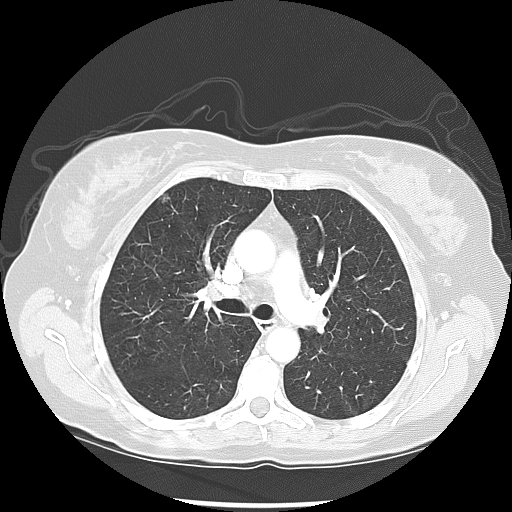
Axial slice 89 of 133 of a chest CT (slice 1 is the lowest), reconstructed with the LUNG kernel at 120 kVp; 2.50 mm slice thickness and 360 mm image width.
Pulmonary nodule, outlined by two of the four readers. Box on this slice left=158, top=193, right=171, bottom=204, the union of the readers' outlines on this slice; the two outlines give a longest diameter on this slice between 8.2 and 9.4 mm. Ratings across the readers, for the whole nodule: texture 1/5 (non-solid), both readers agreeing; margin from 1/5 (indistinct) to 2/5 across the two readers; sphericity from 3/5 (ovoid) to 5/5 (round) across the two readers; calcification absent, both readers agreeing; internal structure soft tissue from both readers; subtlety from 1/5 to 2/5 across the two readers; malignancy likelihood 2–3/5 (the readers disagree). Scale key (1–5): texture non-solid→solid, margin indistinct→circumscribed, sphericity linear→round, subtlety extremely subtle→obvious, malignancy likelihood highly unlikely→highly suspicious of cancer. Box edges are in pixels from the top-left corner of the image.